One axial slice (149 of 238, counting up from the lowest) of a chest CT acquired at 120 kVp with the STANDARD kernel; the image is 380 mm wide and the slice is 1.25 mm thick.
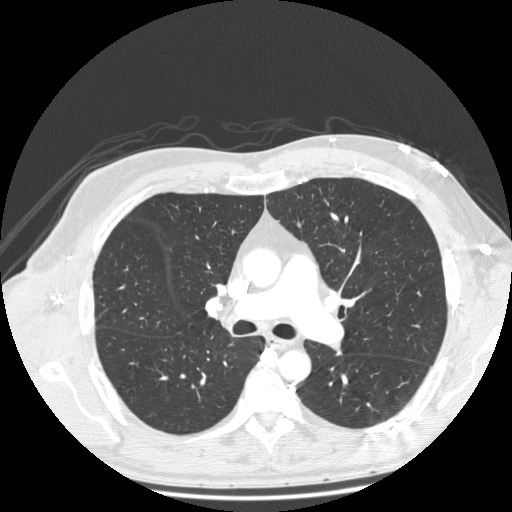
None of the four readers outlined a nodule of 3 mm or more on this slice.